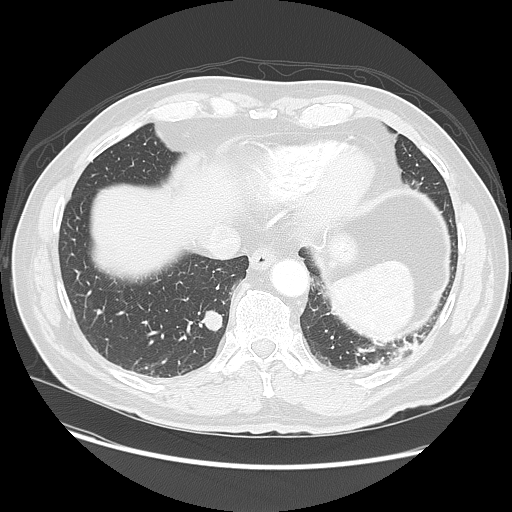
One axial slice (34 of 135, counting up from the lowest) of a chest CT acquired at 120 kVp with the LUNG kernel; the image is 400 mm wide and the slice is 2.50 mm thick.
Pulmonary nodule, outlined by all four readers. Box on this slice left=202, top=310, right=224, bottom=332, the union of the readers' outlines on this slice; longest diameter on this slice 17.3–18.2 mm across the four outlines. Ratings across the readers, for the whole nodule: texture 5/5 (solid), all four readers agreeing; margin from 4/5 to 5/5 (circumscribed) across the four readers; sphericity from 3/5 (ovoid) to 4/5 across the four readers; calcification absent, all four readers agreeing; internal structure soft tissue from all four readers; subtlety rated between 4 and 5 out of 5 by the four readers; malignancy likelihood from 2/5 to 5/5 across the four readers. Scale key (1–5): texture non-solid→solid, margin indistinct→circumscribed, sphericity linear→round, subtlety extremely subtle→obvious, malignancy likelihood highly unlikely→highly suspicious of cancer. Box edges are in pixels from the top-left corner of the image.